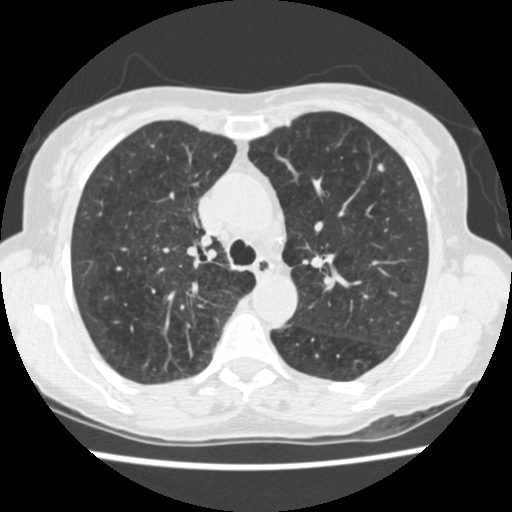
Axial chest CT slice 374 of 541 (counted from the lowest slice); 1.25 mm thick, image width 300 mm. Pulmonary nodule outlined by all four readers; box left=376, top=163, right=385, bottom=173 (the union of the readers' outlines on this slice); median longest diameter on this slice 6.0 mm (readers' outlines 5.0–6.6 mm). Ratings, median across the readers with their spread, for the whole nodule: median texture 5/5 (solid) (readers ranged 4/5 to 5/5 (solid)); margin 4/5 at the median of four readers, spread 4/5 to 5/5 (circumscribed); median sphericity 3/5 (ovoid) (readers ranged 2/5 to 5/5 (round)); calcification: absent (three), central calcification (one); internal structure soft tissue from all four readers; subtlety 3.5/5 at the median of four readers, spread 3–5; malignancy likelihood 2.5/5 at the median of four readers, spread 1–4. Scale key (1–5): texture non-solid→solid, margin indistinct→circumscribed, sphericity linear→round, subtlety extremely subtle→obvious, malignancy likelihood highly unlikely→highly suspicious of cancer. Box edges are in pixels from the top-left corner of the image.
Scan settings: 120 kVp, STANDARD reconstruction kernel.